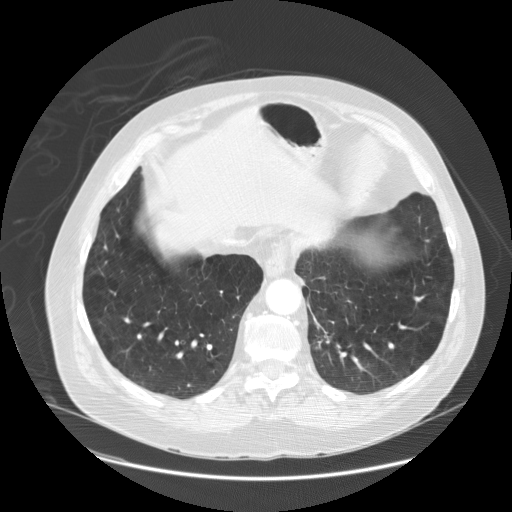
This is axial slice 46 of 149 (slice 1 is the lowest) of a chest CT; the image is 420 mm wide and the slice is 2.50 mm thick. Pulmonary nodule outlined by all four readers, one of them on this slice; box left=314, top=335, right=333, bottom=349 (the one reader's outline on this slice); longest diameter on this slice 18.4 mm. Median ratings and the readers' spread, for the whole nodule: median texture 5/5 (solid) (readers ranged 4/5 to 5/5 (solid)); margin 4/5 at the median of four readers, spread 3/5 to 5/5 (circumscribed); sphericity 4/5 at the median of four readers, spread 3/5 (ovoid) to 5/5 (round); calcification absent, all four readers agreeing; internal structure soft tissue, all four readers agreeing; subtlety 5/5 at the median of four readers, spread 4–5; median malignancy likelihood 3.5/5 (readers ranged 3–5). Scale key (1–5): texture non-solid→solid, margin indistinct→circumscribed, sphericity linear→round, subtlety extremely subtle→obvious, malignancy likelihood highly unlikely→highly suspicious of cancer. Box edges are in pixels from the top-left corner of the image.
Tube voltage 120 kVp; convolution kernel STANDARD.